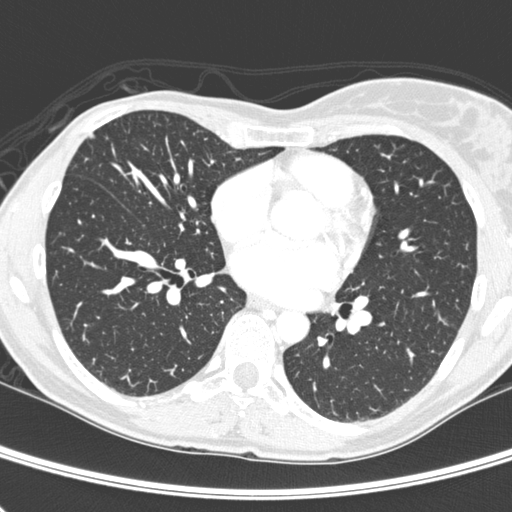
This is axial slice 135 of 280 (slice 1 is the lowest) of a chest CT; the image is 296 mm wide and the slice is 1.00 mm thick. Pulmonary nodule, outlined by two of the four readers. Box on this slice left=89, top=132, right=95, bottom=139, the union of the readers' outlines on this slice; median longest diameter on this slice 4.2 mm (readers' outlines 3.7–4.7 mm). Ratings, median across the readers with their spread, for the whole nodule: texture 5/5 (solid), both readers agreeing; margin 4/5 at the median of two readers, spread 3/5 to 5/5 (circumscribed); median sphericity 3/5 (ovoid) (readers ranged 2/5 to 4/5); calcification absent from both readers; internal structure soft tissue from both readers; subtlety 4/5 at the median of two readers, spread 3–5; malignancy likelihood 2.5/5 at the median of two readers, spread 2–3. Scale key (1–5): texture non-solid→solid, margin indistinct→circumscribed, sphericity linear→round, subtlety extremely subtle→obvious, malignancy likelihood highly unlikely→highly suspicious of cancer. Box edges are in pixels from the top-left corner of the image.
Tube voltage 120 kVp; convolution kernel D.